One axial slice (52 of 253, counting up from the lowest) of a chest CT acquired at 120 kVp with the STANDARD kernel; the image is 380 mm wide and the slice is 1.25 mm thick.
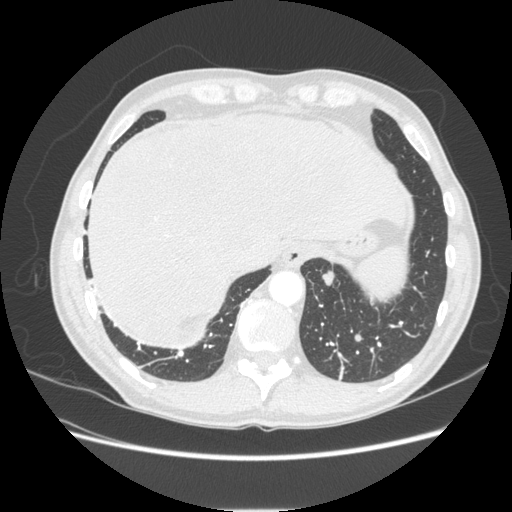
Two pulmonary nodules are outlined on this slice; from the image's left to its right: (1) Pulmonary nodule at left=321, top=269, right=335, bottom=286 (box = the union of the readers' outlines on this slice), outlined by all four readers; longest diameter on this slice 12.1 mm on average over the four outlines (11.5–12.8 mm). Ratings, by the readers' most common answer with dissent counted, for the whole nodule: texture 5/5 (solid), all four readers agreeing; margin 5/5 (circumscribed), all four readers agreeing; sphericity 5/5 (round) by two of four readers; the rest gave 3/5 (ovoid) (one), 4/5 (one); calcification absent from all four readers; internal structure soft tissue, all four readers agreeing; subtlety 5/5 from all four readers; malignancy likelihood 3/5 by two of four readers; the rest gave 4/5 (one), 5/5 (one). (2) Pulmonary nodule outlined by all four readers; box left=353, top=333, right=363, bottom=343 (the union of the readers' outlines on this slice); longest diameter on this slice 7.2 mm on average over the four outlines (6.0–8.0 mm). Ratings, by the readers' most common answer with dissent counted, for the whole nodule: texture 5/5 (solid), all four readers agreeing; margin 5/5 (circumscribed), all four readers agreeing; most readers (three of four) put sphericity at 5/5 (round), others 4/5 (one); calcification absent, all four readers agreeing; internal structure soft tissue, all four readers agreeing; subtlety 3/5 by two of four readers; the rest gave 2/5 (one), 4/5 (one); malignancy likelihood 2/5 by two of four readers; the rest gave 3/5 (one), 4/5 (one). Scale key (1–5): texture non-solid→solid, margin indistinct→circumscribed, sphericity linear→round, subtlety extremely subtle→obvious, malignancy likelihood highly unlikely→highly suspicious of cancer. Box edges are in pixels from the top-left corner of the image.